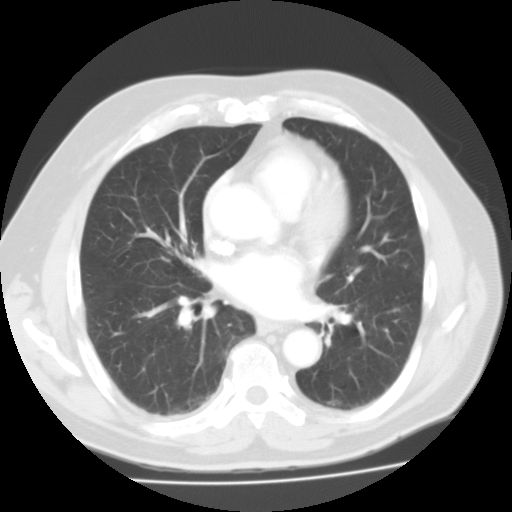
One axial slice (70 of 125, counting up from the lowest) of a chest CT acquired at 135 kVp with the FC01 kernel; the image is 369 mm wide and the slice is 3.00 mm thick.
Pulmonary nodule, outlined by all four readers, three of them on this slice. Box on this slice left=327, top=401, right=335, bottom=406, the union of the readers' outlines on this slice; median longest diameter on this slice 5.5 mm (readers' outlines 5.5–6.2 mm). Median ratings and the readers' spread, for the whole nodule: median texture 5/5 (solid) (readers ranged 4/5 to 5/5 (solid)); margin 4/5, all four readers agreeing; sphericity 2.5/5 at the median of four readers, spread 2/5 to 3/5 (ovoid); calcification absent, all four readers agreeing; internal structure soft tissue from all four readers; median subtlety 3.5/5 (readers ranged 3–5); median malignancy likelihood 3/5 (readers ranged 2–3). Scale key (1–5): texture non-solid→solid, margin indistinct→circumscribed, sphericity linear→round, subtlety extremely subtle→obvious, malignancy likelihood highly unlikely→highly suspicious of cancer. Box edges are in pixels from the top-left corner of the image.